Chest CT, axial plane, 120 kVp, kernel STANDARD. Slice 237/449 from the bottom of the scan; thickness 1.25 mm; image width 320 mm.
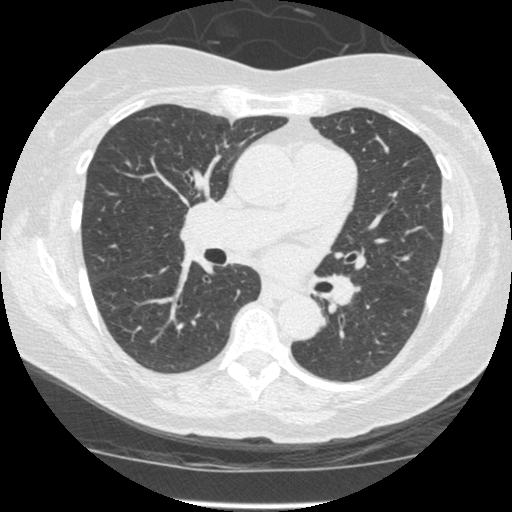
No nodule of 3 mm or larger was outlined by any of the four readers on this slice.